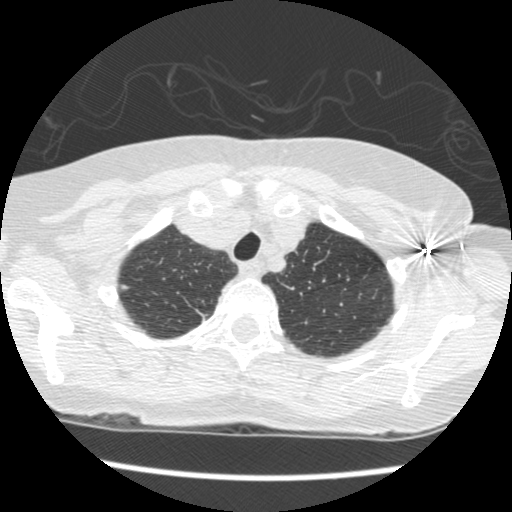
Chest CT, axial plane, 120 kVp, kernel STANDARD. Slice 400/461 from the bottom of the scan; thickness 1.25 mm; image width 300 mm.
Pulmonary nodule at left=120, top=285, right=130, bottom=289 (box = that reader's outline on this slice), outlined by one of the four readers; longest diameter on this slice 6.3 mm. Ratings by that reader, for the whole nodule: texture 5/5 (solid); margin 5/5 (circumscribed); sphericity 4/5; calcification absent; internal structure soft tissue; subtlety 5/5; malignancy likelihood 4/5. Scale key (1–5): texture non-solid→solid, margin indistinct→circumscribed, sphericity linear→round, subtlety extremely subtle→obvious, malignancy likelihood highly unlikely→highly suspicious of cancer. Box edges are in pixels from the top-left corner of the image.